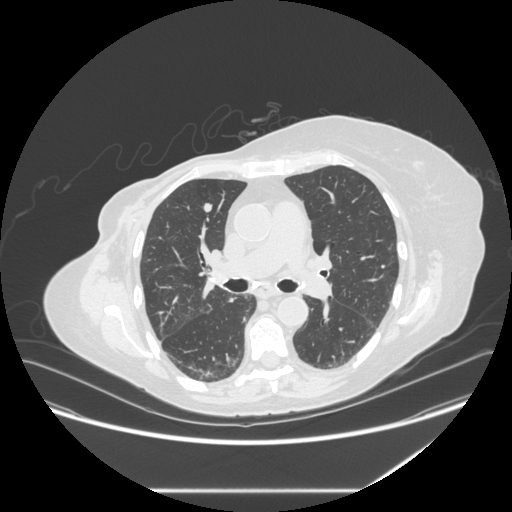
Axial chest CT slice 175 of 281 (counted from the lowest slice); tube voltage 120 kVp, convolution kernel STANDARD; slices 1.25 mm thick, image width 418 mm.
Pulmonary nodule at left=203, top=203, right=213, bottom=212 (box = the union of the readers' outlines on this slice), outlined by all four readers; median longest diameter on this slice 8.7 mm (readers' outlines 8.2–9.3 mm). Ratings, median across the readers with their spread, for the whole nodule: texture 5/5 (solid) from all four readers; margin 5/5 (circumscribed), all four readers agreeing; median sphericity 5/5 (round) (readers ranged 4/5 to 5/5 (round)); calcification absent, all four readers agreeing; internal structure soft tissue from all four readers; median subtlety 3.5/5 (readers ranged 3–4); malignancy likelihood 3/5 at the median of four readers, spread 2–3. Scale key (1–5): texture non-solid→solid, margin indistinct→circumscribed, sphericity linear→round, subtlety extremely subtle→obvious, malignancy likelihood highly unlikely→highly suspicious of cancer. Box edges are in pixels from the top-left corner of the image.